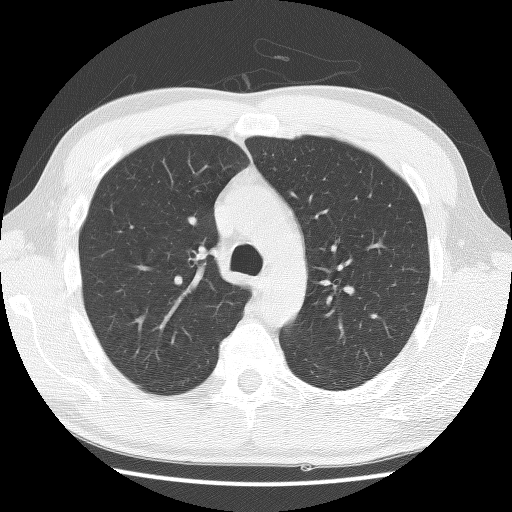
This is axial slice 90 of 132 (slice 1 is the lowest) of a chest CT; the image is 336 mm wide and the slice is 2.50 mm thick. No nodule 3 mm or larger was outlined here by any reader.
Acquired at 140 kVp and reconstructed with the BONE kernel.